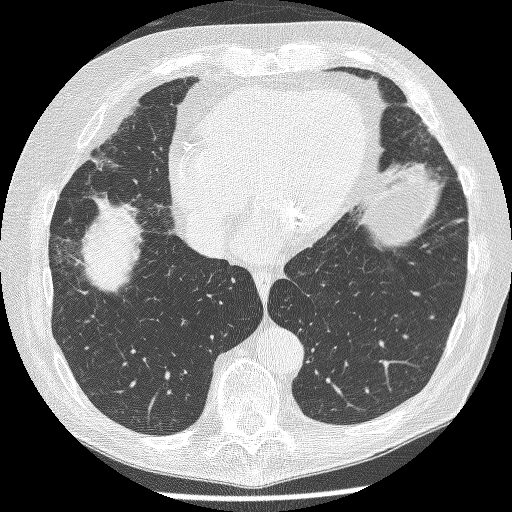
Axial chest CT slice 105 of 250 (counted from the lowest slice); tube voltage 120 kVp, convolution kernel BONE; slices 1.25 mm thick, image width 335 mm.
Pulmonary nodule outlined by two of the four readers; box left=230, top=277, right=236, bottom=284 (the union of the readers' outlines on this slice); longest diameter on this slice 5.0 mm on average over the two outlines (4.7–5.3 mm). Ratings, by the readers' most common answer with dissent counted, for the whole nodule: texture 5/5 (solid) from both readers; margin split among the readers: 4/5 (one), 5/5 (circumscribed) (one); sphericity split among the readers: 3/5 (ovoid) (one), 4/5 (one); calcification absent from both readers; internal structure soft tissue from both readers; subtlety split among the readers: 2/5 (one), 4/5 (one); malignancy likelihood 3/5, both readers agreeing. Scale key (1–5): texture non-solid→solid, margin indistinct→circumscribed, sphericity linear→round, subtlety extremely subtle→obvious, malignancy likelihood highly unlikely→highly suspicious of cancer. Box edges are in pixels from the top-left corner of the image.